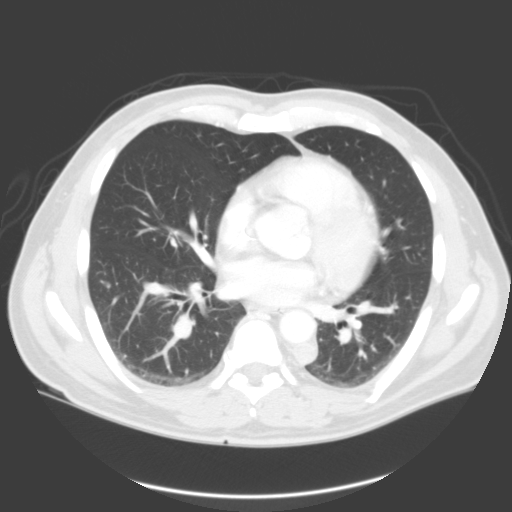
One axial slice (41 of 95, counting up from the lowest) of a chest CT acquired at 120 kVp with the B kernel; the image is 384 mm wide and the slice is 3.00 mm thick.
Pulmonary nodule outlined by all four readers, two of them on this slice; box left=102, top=282, right=110, bottom=288 (the union of the readers' outlines on this slice); longest diameter on this slice 4.8 mm on average over the two outlines (2.1–7.5 mm). Ratings, by the readers' most common answer with dissent counted, for the whole nodule: texture 5/5 (solid), all four readers agreeing; margin 5/5 (circumscribed) by two of four readers; the rest gave 3/5 (one), 4/5 (one); sphericity split among the readers: 3/5 (ovoid) (two), 4/5 (two); calcification absent from all four readers; internal structure soft tissue from all four readers; subtlety 4/5 by three of four readers; the rest gave 5/5 (one); malignancy likelihood 4/5 by two of four readers; the rest gave 1/5 (one), 2/5 (one). Scale key (1–5): texture non-solid→solid, margin indistinct→circumscribed, sphericity linear→round, subtlety extremely subtle→obvious, malignancy likelihood highly unlikely→highly suspicious of cancer. Box edges are in pixels from the top-left corner of the image.